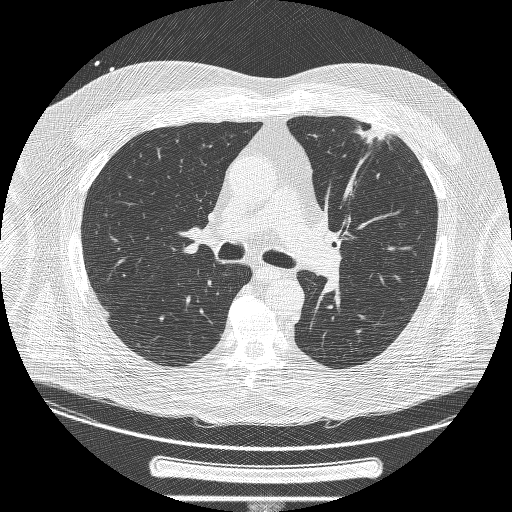
This is axial slice 140 of 239 (slice 1 is the lowest) of a chest CT; the image is 407 mm wide and the slice is 1.25 mm thick. Pulmonary nodule outlined by two of the four readers; box left=352, top=125, right=391, bottom=144 (the union of the readers' outlines on this slice); longest diameter on this slice 28.5 mm on average over the two outlines (25.9–31.0 mm). The readers' prevailing ratings and who disagreed, for the whole nodule: texture split among the readers: 3/5 (part-solid) (one), 5/5 (solid) (one); margin split among the readers: 1/5 (indistinct) (one), 3/5 (one); sphericity split among the readers: 1/5 (linear) (one), 3/5 (ovoid) (one); calcification absent from both readers; internal structure soft tissue from both readers; subtlety 5/5 from both readers; malignancy likelihood 5/5 from both readers. Scale key (1–5): texture non-solid→solid, margin indistinct→circumscribed, sphericity linear→round, subtlety extremely subtle→obvious, malignancy likelihood highly unlikely→highly suspicious of cancer. Box edges are in pixels from the top-left corner of the image.
Tube voltage 120 kVp; convolution kernel BONE.